Chest CT, axial plane, 120 kVp, kernel LUNG. Slice 70/133 from the bottom of the scan; thickness 2.50 mm; image width 360 mm.
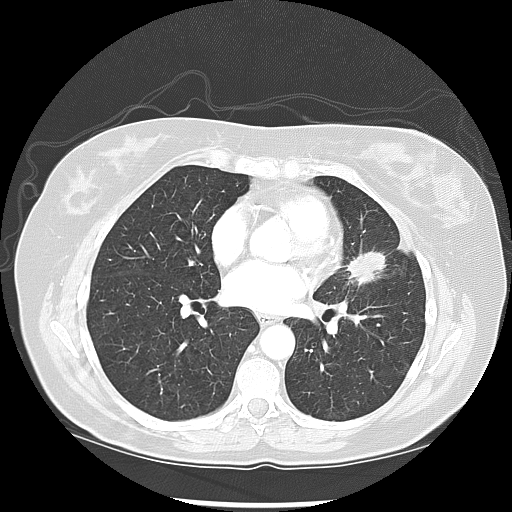
Pulmonary nodule, outlined by three of the four readers. Box on this slice left=344, top=245, right=390, bottom=286, the union of the readers' outlines on this slice; the three outlines give a longest diameter on this slice between 27.6 and 32.4 mm. Ratings across the readers, for the whole nodule: texture 5/5 (solid), all three readers agreeing; margin from 3/5 to 4/5 across the three readers; sphericity 3/5 (ovoid) from all three readers; calcification absent from all three readers; internal structure soft tissue, all three readers agreeing; subtlety 5/5 from all three readers; malignancy likelihood 5/5 from all three readers. Scale key (1–5): texture non-solid→solid, margin indistinct→circumscribed, sphericity linear→round, subtlety extremely subtle→obvious, malignancy likelihood highly unlikely→highly suspicious of cancer. Box edges are in pixels from the top-left corner of the image.